Chest CT, axial plane, 120 kVp, kernel STANDARD. Slice 159/178 from the bottom of the scan; thickness 1.25 mm; image width 360 mm.
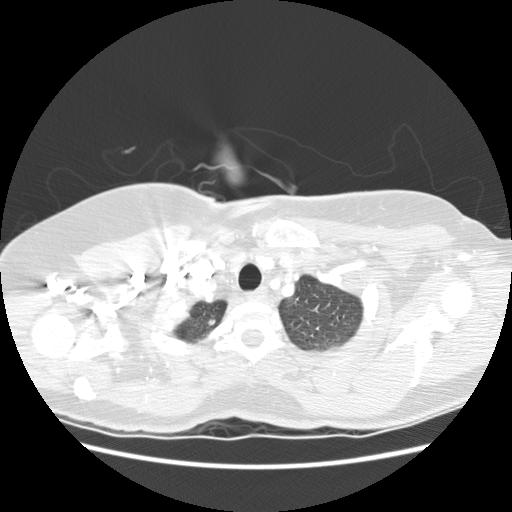
Pulmonary nodule outlined by two of the four readers; box left=207, top=318, right=216, bottom=326 (the union of the readers' outlines on this slice); longest diameter on this slice 6.2 mm on average over the two outlines (6.0–6.5 mm). Ratings, by the readers' most common answer with dissent counted, for the whole nodule: texture 5/5 (solid), both readers agreeing; margin split among the readers: 3/5 (one), 5/5 (circumscribed) (one); sphericity 4/5, both readers agreeing; calcification absent from both readers; internal structure soft tissue from both readers; subtlety split among the readers: 3/5 (one), 5/5 (one); malignancy likelihood 2/5, both readers agreeing. Scale key (1–5): texture non-solid→solid, margin indistinct→circumscribed, sphericity linear→round, subtlety extremely subtle→obvious, malignancy likelihood highly unlikely→highly suspicious of cancer. Box edges are in pixels from the top-left corner of the image.